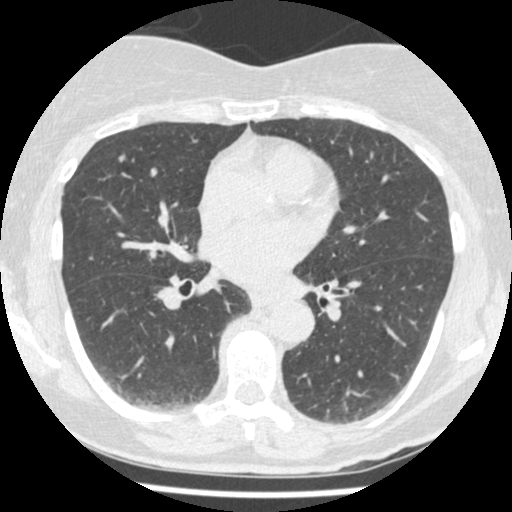
Axial chest CT slice 246 of 465 (counted from the lowest slice); 1.25 mm thick, image width 300 mm. Pulmonary nodule at left=118, top=153, right=126, bottom=164 (box = the union of the readers' outlines on this slice), outlined by two of the four readers; the two outlines give a longest diameter on this slice between 6.6 and 7.6 mm. Ratings across the readers, for the whole nodule: texture 5/5 (solid), both readers agreeing; margin from 4/5 to 5/5 (circumscribed) across the two readers; sphericity from 3/5 (ovoid) to 5/5 (round) across the two readers; calcification absent from both readers; internal structure soft tissue from both readers; subtlety 4/5, both readers agreeing; malignancy likelihood 3/5, both readers agreeing. Scale key (1–5): texture non-solid→solid, margin indistinct→circumscribed, sphericity linear→round, subtlety extremely subtle→obvious, malignancy likelihood highly unlikely→highly suspicious of cancer. Box edges are in pixels from the top-left corner of the image.
Acquired at 120 kVp and reconstructed with the STANDARD kernel.